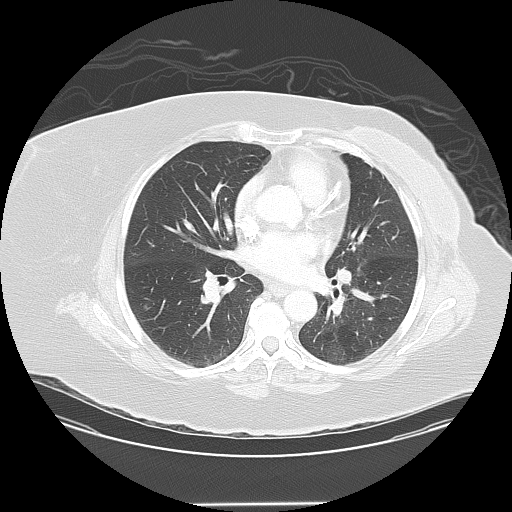
Slice 79/133 of a chest CT, counting up from the lowest; image width 440 mm, slice thickness 2.50 mm. Pulmonary nodule at left=145, top=305, right=150, bottom=310 (box = the one reader's outline on this slice), outlined by all four readers, one of them on this slice; longest diameter on this slice 5.5 mm. The readers' prevailing ratings and who disagreed, for the whole nodule: texture 5/5 (solid), all four readers agreeing; most readers (three of four) put margin at 5/5 (circumscribed), others 4/5 (one); most readers (three of four) put sphericity at 4/5, others 3/5 (ovoid) (one); calcification absent from all four readers; internal structure soft tissue, all four readers agreeing; subtlety 5/5 by three of four readers; the rest gave 4/5 (one); malignancy likelihood 2/5 by two of four readers; the rest gave 4/5 (one), 5/5 (one). Scale key (1–5): texture non-solid→solid, margin indistinct→circumscribed, sphericity linear→round, subtlety extremely subtle→obvious, malignancy likelihood highly unlikely→highly suspicious of cancer. Box edges are in pixels from the top-left corner of the image.
Scan settings: 120 kVp, LUNG reconstruction kernel.